One axial slice (50 of 116, counting up from the lowest) of a chest CT acquired at 135 kVp with the FC01 kernel; the image is 359 mm wide and the slice is 3.00 mm thick.
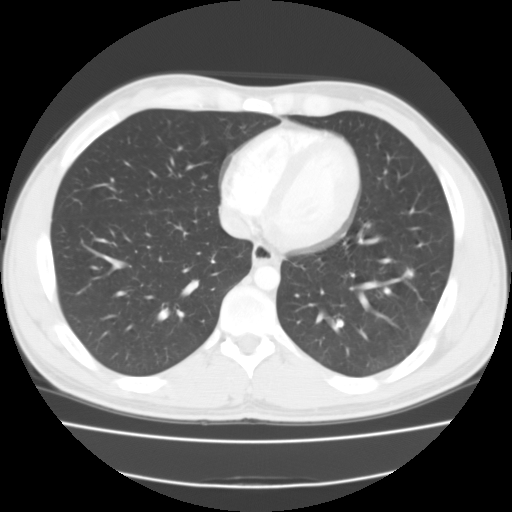
Pulmonary nodule outlined by all four readers; box left=404, top=267, right=415, bottom=279 (the union of the readers' outlines on this slice); the four outlines give a longest diameter on this slice between 5.1 and 9.2 mm. The readers' ratings, as ranges where they differ, for the whole nodule: texture 5/5 (solid) from all four readers; margin from 4/5 to 5/5 (circumscribed) across the four readers; sphericity from 4/5 to 5/5 (round) across the four readers; calcification split among the readers: central calcification (two), solid calcification (two); internal structure soft tissue, all four readers agreeing; subtlety rated between 4 and 5 out of 5 by the four readers; malignancy likelihood 1/5 from all four readers. Scale key (1–5): texture non-solid→solid, margin indistinct→circumscribed, sphericity linear→round, subtlety extremely subtle→obvious, malignancy likelihood highly unlikely→highly suspicious of cancer. Box edges are in pixels from the top-left corner of the image.